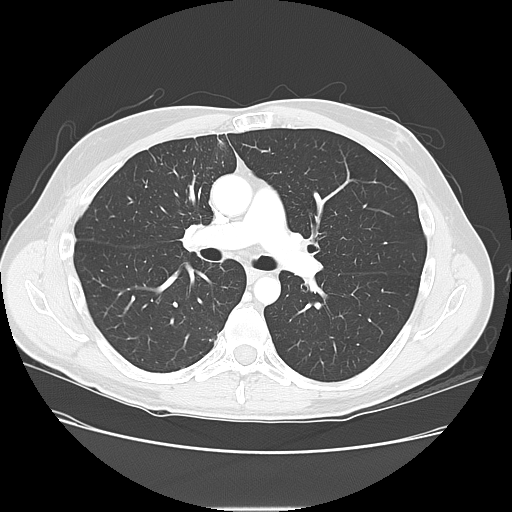
Slice 66/117 of a chest CT, counting up from the lowest; image width 370 mm, slice thickness 2.50 mm. This slice carries no reader outline of a nodule 3 mm or larger.
Scan settings: 120 kVp, LUNG reconstruction kernel.